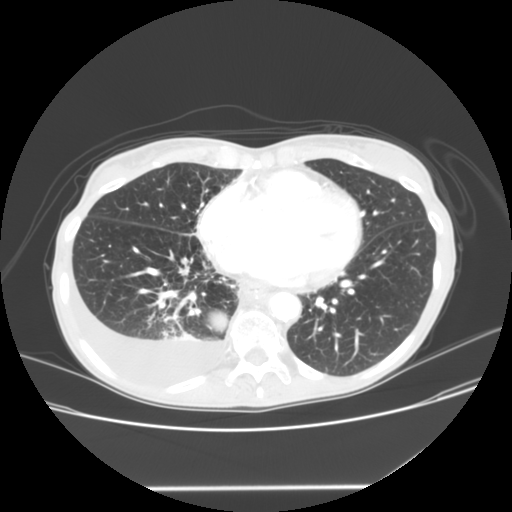
Axial slice 51 of 133 of a chest CT (slice 1 is the lowest), reconstructed with the STANDARD kernel at 120 kVp; 2.50 mm slice thickness and 360 mm image width.
Pulmonary nodule at left=207, top=310, right=227, bottom=333 (box = the union of the readers' outlines on this slice), outlined by two of the four readers; longest diameter on this slice 16.2–17.4 mm across the two outlines. The readers' ratings, as ranges where they differ, for the whole nodule: texture from 4/5 to 5/5 (solid) across the two readers; margin 5/5 (circumscribed) from both readers; sphericity from 4/5 to 5/5 (round) across the two readers; calcification absent from both readers; internal structure soft tissue, both readers agreeing; subtlety 5/5 from both readers; malignancy likelihood 2–3/5 (the readers disagree). Scale key (1–5): texture non-solid→solid, margin indistinct→circumscribed, sphericity linear→round, subtlety extremely subtle→obvious, malignancy likelihood highly unlikely→highly suspicious of cancer. Box edges are in pixels from the top-left corner of the image.